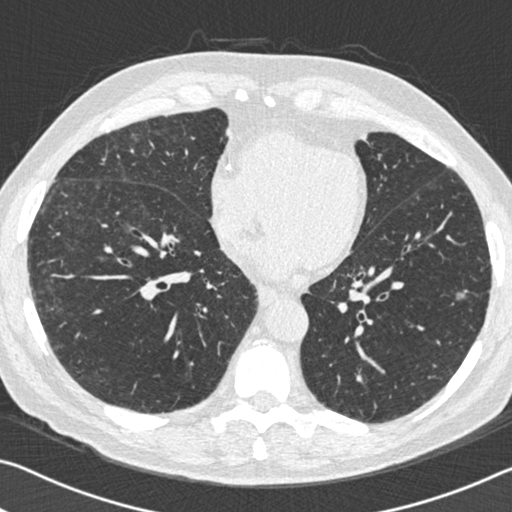
Chest CT, axial plane, 120 kVp, kernel B30f. Slice 236/525 from the bottom of the scan; thickness 0.75 mm; image width 338 mm.
Pulmonary nodule at left=456, top=291, right=466, bottom=301 (box = the union of the readers' outlines on this slice), outlined by all four readers; median longest diameter on this slice 6.8 mm (readers' outlines 3.8–7.4 mm). Median ratings and the readers' spread, for the whole nodule: texture 5/5 (solid), all four readers agreeing; margin 5/5 (circumscribed) from all four readers; sphericity 4/5 at the median of four readers, spread 3/5 (ovoid) to 5/5 (round); calcification absent, all four readers agreeing; internal structure soft tissue from all four readers; subtlety 5/5 from all four readers; median malignancy likelihood 4.5/5 (readers ranged 3–5). Scale key (1–5): texture non-solid→solid, margin indistinct→circumscribed, sphericity linear→round, subtlety extremely subtle→obvious, malignancy likelihood highly unlikely→highly suspicious of cancer. Box edges are in pixels from the top-left corner of the image.